One axial slice (75 of 123, counting up from the lowest) of a chest CT acquired at 140 kVp with the BONE kernel; the image is 360 mm wide and the slice is 2.50 mm thick.
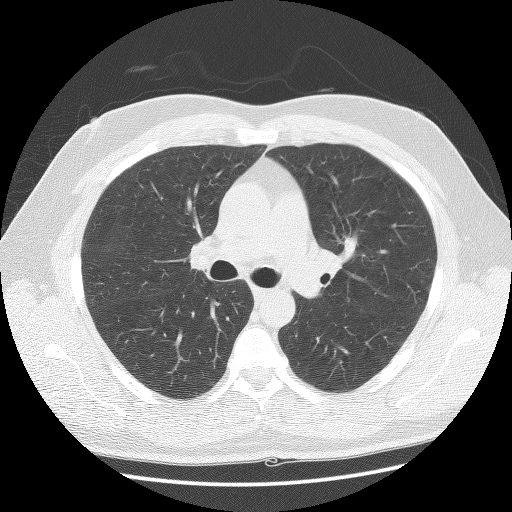
Pulmonary nodule at left=346, top=299, right=350, bottom=302 (box = the union of the readers' outlines on this slice), outlined by three of the four readers, two of them on this slice; median longest diameter on this slice 2.5 mm (readers' outlines 2.0–3.0 mm). Ratings, median across the readers with their spread, for the whole nodule: texture 5/5 (solid) at the median of three readers, spread 3/5 (part-solid) to 5/5 (solid); median margin 4/5 (readers ranged 4/5 to 5/5 (circumscribed)); median sphericity 4/5 (readers ranged 3/5 (ovoid) to 4/5); calcification absent from all three readers; internal structure soft tissue from all three readers; median subtlety 4/5 (readers ranged 4–5); malignancy likelihood 3/5 from all three readers. Scale key (1–5): texture non-solid→solid, margin indistinct→circumscribed, sphericity linear→round, subtlety extremely subtle→obvious, malignancy likelihood highly unlikely→highly suspicious of cancer. Box edges are in pixels from the top-left corner of the image.